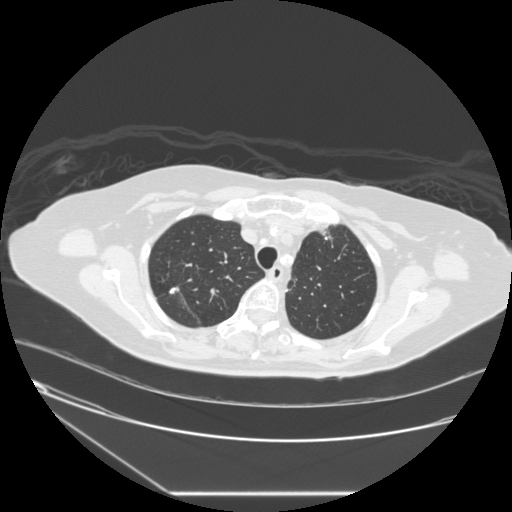
Chest CT, axial plane, 120 kVp, kernel STANDARD. Slice 201/241 from the bottom of the scan; thickness 1.25 mm; image width 396 mm.
Pulmonary nodule outlined by two of the four readers; box left=169, top=287, right=179, bottom=294 (the union of the readers' outlines on this slice); median longest diameter on this slice 7.7 mm (readers' outlines 7.1–8.3 mm). Ratings, median across the readers with their spread, for the whole nodule: texture 5/5 (solid) from both readers; margin 5/5 (circumscribed), both readers agreeing; median sphericity 2.5/5 (readers ranged 2/5 to 3/5 (ovoid)); calcification split among the readers: absent (one), solid calcification (one); internal structure soft tissue from both readers; subtlety 4/5 at the median of two readers, spread 3–5; median malignancy likelihood 1.5/5 (readers ranged 1–2). Scale key (1–5): texture non-solid→solid, margin indistinct→circumscribed, sphericity linear→round, subtlety extremely subtle→obvious, malignancy likelihood highly unlikely→highly suspicious of cancer. Box edges are in pixels from the top-left corner of the image.